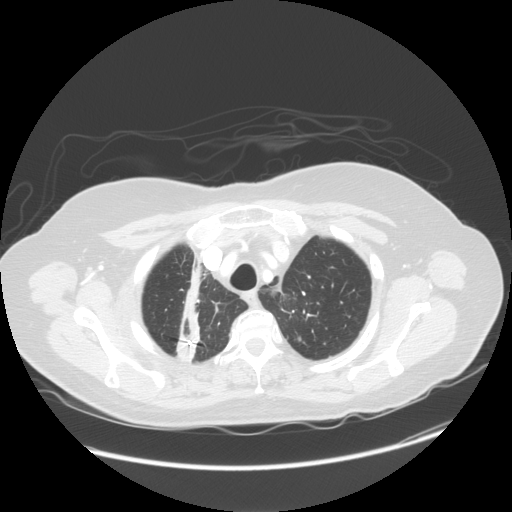
One axial slice (115 of 133, counting up from the lowest) of a chest CT acquired at 120 kVp with the STANDARD kernel; the image is 420 mm wide and the slice is 2.50 mm thick.
Pulmonary nodule at left=296, top=336, right=303, bottom=343 (box = the one reader's outline on this slice), outlined by two of the four readers, one of them on this slice; longest diameter on this slice 6.2 mm. Median ratings and the readers' spread, for the whole nodule: median texture 4.5/5 (readers ranged 4/5 to 5/5 (solid)); median margin 4/5 (readers ranged 3/5 to 5/5 (circumscribed)); median sphericity 4.5/5 (readers ranged 4/5 to 5/5 (round)); calcification absent from both readers; internal structure soft tissue, both readers agreeing; median subtlety 4/5 (readers ranged 3–5); malignancy likelihood 3/5, both readers agreeing. Scale key (1–5): texture non-solid→solid, margin indistinct→circumscribed, sphericity linear→round, subtlety extremely subtle→obvious, malignancy likelihood highly unlikely→highly suspicious of cancer. Box edges are in pixels from the top-left corner of the image.